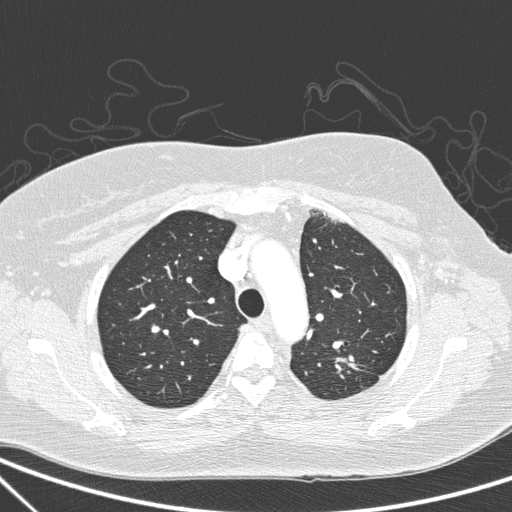
This is axial slice 213 of 266 (slice 1 is the lowest) of a chest CT; the image is 342 mm wide and the slice is 1.00 mm thick. Pulmonary nodule outlined by all four readers; box left=150, top=324, right=160, bottom=334 (the union of the readers' outlines on this slice); longest diameter on this slice 6.3 mm on average over the four outlines (4.9–7.6 mm). Ratings, by the readers' most common answer with dissent counted, for the whole nodule: texture 5/5 (solid), all four readers agreeing; margin 3/5 by two of four readers; the rest gave 2/5 (one), 5/5 (circumscribed) (one); sphericity 4/5 by two of four readers; the rest gave 3/5 (ovoid) (one), 5/5 (round) (one); calcification absent, all four readers agreeing; internal structure soft tissue, all four readers agreeing; subtlety 5/5, all four readers agreeing; malignancy likelihood 5/5 by three of four readers; the rest gave 2/5 (one). Scale key (1–5): texture non-solid→solid, margin indistinct→circumscribed, sphericity linear→round, subtlety extremely subtle→obvious, malignancy likelihood highly unlikely→highly suspicious of cancer. Box edges are in pixels from the top-left corner of the image.
Tube voltage 120 kVp; convolution kernel D.